Axial slice 290 of 519 of a chest CT (slice 1 is the lowest), reconstructed with the STANDARD kernel at 120 kVp; 1.25 mm slice thickness and 360 mm image width.
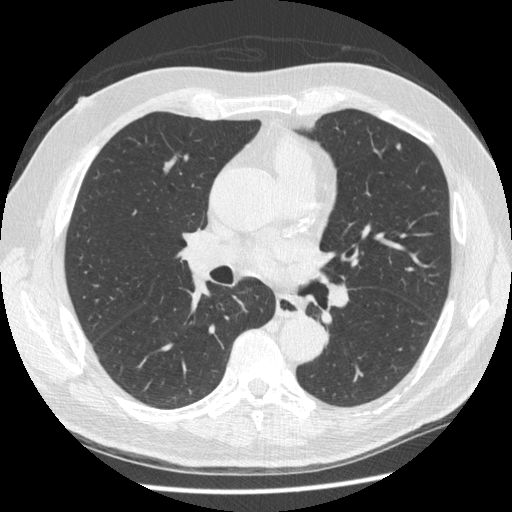
Pulmonary nodule at left=395, top=143, right=401, bottom=150 (box = the union of the readers' outlines on this slice), outlined by all four readers; longest diameter on this slice 5.1–6.0 mm across the four outlines. The readers' ratings, as ranges where they differ, for the whole nodule: texture 5/5 (solid) from all four readers; margin from 4/5 to 5/5 (circumscribed) across the four readers; sphericity from 2/5 to 5/5 (round) across the four readers; calcification: absent (three), solid calcification (one); internal structure soft tissue, all four readers agreeing; subtlety rated between 2 and 4 out of 5 by the four readers; malignancy likelihood rated between 1 and 4 out of 5 by the four readers. Scale key (1–5): texture non-solid→solid, margin indistinct→circumscribed, sphericity linear→round, subtlety extremely subtle→obvious, malignancy likelihood highly unlikely→highly suspicious of cancer. Box edges are in pixels from the top-left corner of the image.